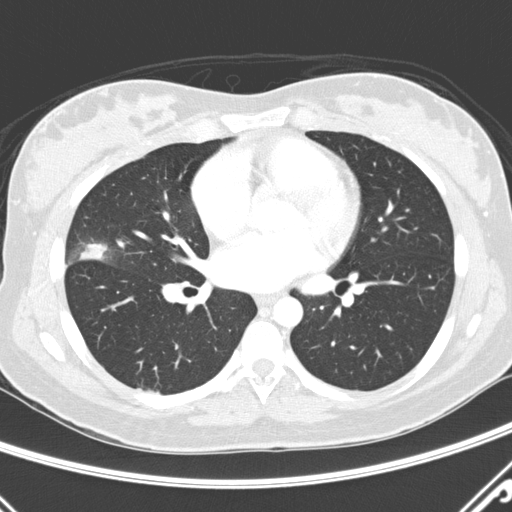
Chest CT, axial plane, 120 kVp, kernel D. Slice 141/290 from the bottom of the scan; thickness 2.00 mm; image width 332 mm.
Pulmonary nodule at left=78, top=242, right=107, bottom=261 (box = the union of the readers' outlines on this slice), outlined by all four readers; median longest diameter on this slice 19.7 mm (readers' outlines 17.7–20.4 mm). Ratings, median across the readers with their spread, for the whole nodule: median texture 4/5 (readers ranged 3/5 (part-solid) to 5/5 (solid)); median margin 1.5/5 (readers ranged 1/5 (indistinct) to 3/5); median sphericity 3/5 (ovoid) (readers ranged 2/5 to 4/5); calcification absent, all four readers agreeing; internal structure soft tissue from all four readers; subtlety 5/5, all four readers agreeing; malignancy likelihood 4/5 at the median of four readers, spread 3–5. Scale key (1–5): texture non-solid→solid, margin indistinct→circumscribed, sphericity linear→round, subtlety extremely subtle→obvious, malignancy likelihood highly unlikely→highly suspicious of cancer. Box edges are in pixels from the top-left corner of the image.